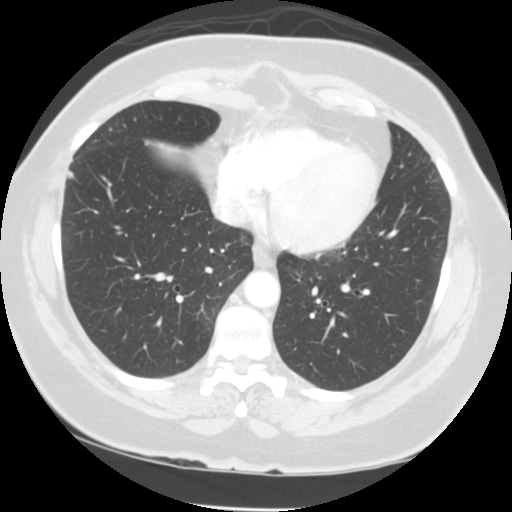
Axial chest CT slice 51 of 133 (counted from the lowest slice); tube voltage 120 kVp, convolution kernel STANDARD; slices 2.50 mm thick, image width 340 mm.
Pulmonary nodule at left=68, top=170, right=74, bottom=179 (box = the union of the readers' outlines on this slice), outlined by two of the four readers; longest diameter on this slice 5.8 mm on average over the two outlines (5.4–6.3 mm). The readers' prevailing ratings and who disagreed, for the whole nodule: texture 5/5 (solid) from both readers; margin split among the readers: 4/5 (one), 5/5 (circumscribed) (one); sphericity split among the readers: 3/5 (ovoid) (one), 4/5 (one); calcification absent from both readers; internal structure soft tissue from both readers; subtlety split among the readers: 3/5 (one), 4/5 (one); malignancy likelihood 2/5 from both readers. Scale key (1–5): texture non-solid→solid, margin indistinct→circumscribed, sphericity linear→round, subtlety extremely subtle→obvious, malignancy likelihood highly unlikely→highly suspicious of cancer. Box edges are in pixels from the top-left corner of the image.